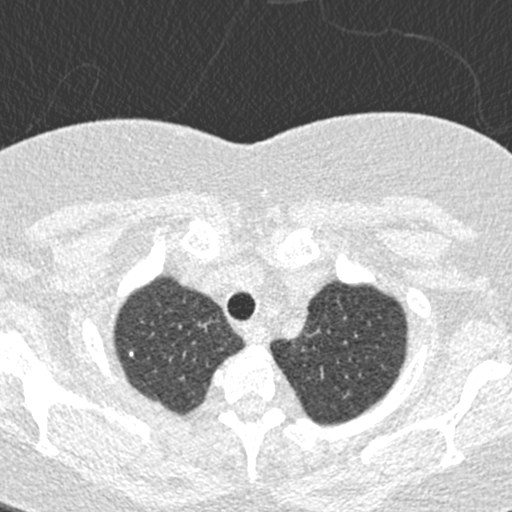
Axial chest CT slice 382 of 423 (counted from the lowest slice); tube voltage 120 kVp, convolution kernel B30f; slices 0.75 mm thick, image width 266 mm.
Pulmonary nodule at left=129, top=351, right=133, bottom=357 (box = the union of the readers' outlines on this slice), outlined by two of the four readers; longest diameter on this slice 2.9 mm on average over the two outlines (2.3–3.5 mm). The readers' prevailing ratings and who disagreed, for the whole nodule: texture 5/5 (solid), both readers agreeing; margin 5/5 (circumscribed), both readers agreeing; sphericity 5/5 (round) from both readers; calcification solid calcification from both readers; internal structure soft tissue from both readers; subtlety 5/5 from both readers; malignancy likelihood 1/5, both readers agreeing. Scale key (1–5): texture non-solid→solid, margin indistinct→circumscribed, sphericity linear→round, subtlety extremely subtle→obvious, malignancy likelihood highly unlikely→highly suspicious of cancer. Box edges are in pixels from the top-left corner of the image.